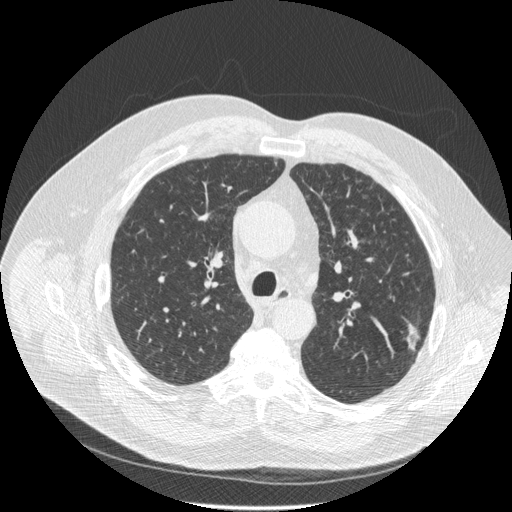
Chest CT, axial plane, 120 kVp, kernel STANDARD. Slice 338/516 from the bottom of the scan; thickness 1.25 mm; image width 420 mm.
Pulmonary nodule, outlined by three of the four readers. Box on this slice left=403, top=316, right=421, bottom=352, the union of the readers' outlines on this slice; longest diameter on this slice 20.1–31.1 mm across the three outlines. The readers' ratings, as ranges where they differ, for the whole nodule: texture from 3/5 (part-solid) to 5/5 (solid) across the three readers; margin from 3/5 to 4/5 across the three readers; sphericity 2/5, all three readers agreeing; calcification absent from all three readers; internal structure soft tissue from all three readers; subtlety 5/5, all three readers agreeing; malignancy likelihood 4/5 from all three readers. Scale key (1–5): texture non-solid→solid, margin indistinct→circumscribed, sphericity linear→round, subtlety extremely subtle→obvious, malignancy likelihood highly unlikely→highly suspicious of cancer. Box edges are in pixels from the top-left corner of the image.